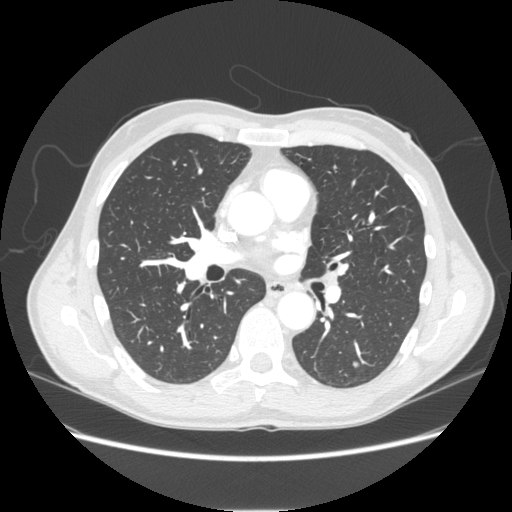
Axial chest CT slice 130 of 253 (counted from the lowest slice); 1.25 mm thick, image width 380 mm. Pulmonary nodule, outlined by all four readers. Box on this slice left=352, top=361, right=360, bottom=368, the union of the readers' outlines on this slice; longest diameter on this slice 6.1 mm on average over the four outlines (5.8–6.4 mm). The readers' prevailing ratings and who disagreed, for the whole nodule: texture 5/5 (solid) from all four readers; most readers (three of four) put margin at 5/5 (circumscribed), others 4/5 (one); sphericity split among the readers: 4/5 (two), 5/5 (round) (two); calcification absent, all four readers agreeing; internal structure soft tissue, all four readers agreeing; subtlety 4/5 by two of four readers; the rest gave 3/5 (one), 5/5 (one); malignancy likelihood 4/5 by two of four readers; the rest gave 2/5 (one), 3/5 (one). Scale key (1–5): texture non-solid→solid, margin indistinct→circumscribed, sphericity linear→round, subtlety extremely subtle→obvious, malignancy likelihood highly unlikely→highly suspicious of cancer. Box edges are in pixels from the top-left corner of the image.
Acquired at 120 kVp and reconstructed with the STANDARD kernel.